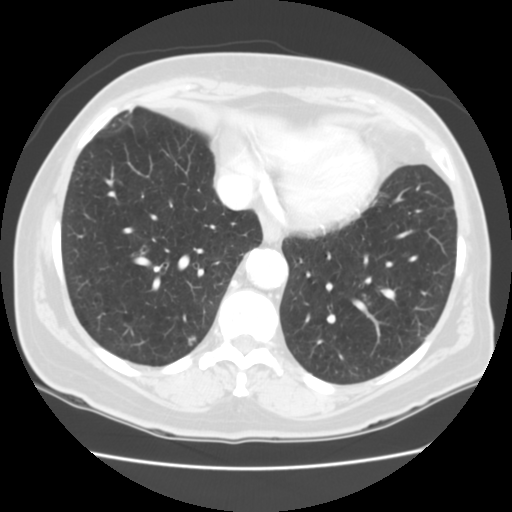
This is axial slice 55 of 133 (slice 1 is the lowest) of a chest CT; the image is 320 mm wide and the slice is 2.50 mm thick. Pulmonary nodule outlined by one of the four readers; box left=187, top=337, right=196, bottom=346 (that reader's outline on this slice); longest diameter on this slice 6.8 mm. That reader's ratings, for the whole nodule: texture 4/5; margin 5/5 (circumscribed); sphericity 3/5 (ovoid); calcification absent; internal structure soft tissue; subtlety 3/5; malignancy likelihood 2/5. Scale key (1–5): texture non-solid→solid, margin indistinct→circumscribed, sphericity linear→round, subtlety extremely subtle→obvious, malignancy likelihood highly unlikely→highly suspicious of cancer. Box edges are in pixels from the top-left corner of the image.
Scan settings: 120 kVp, STANDARD reconstruction kernel.